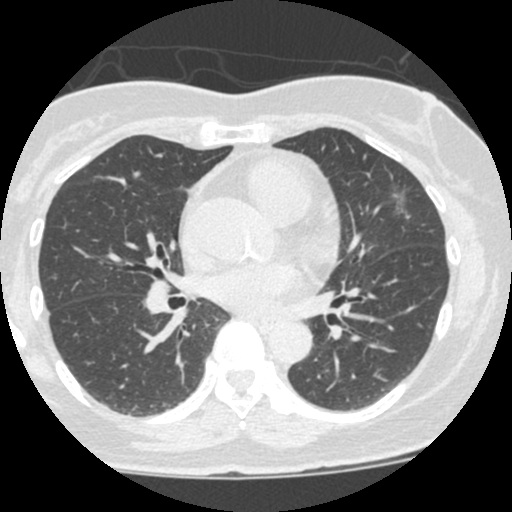
Axial chest CT slice 271 of 490 (counted from the lowest slice); 1.25 mm thick, image width 280 mm. Pulmonary nodule, outlined by two of the four readers. Box on this slice left=380, top=178, right=411, bottom=218, the union of the readers' outlines on this slice; median longest diameter on this slice 20.5 mm (readers' outlines 18.7–22.4 mm). Median ratings and the readers' spread, for the whole nodule: texture 1/5 (non-solid) from both readers; median margin 1.5/5 (readers ranged 1/5 (indistinct) to 2/5); median sphericity 3.5/5 (readers ranged 2/5 to 5/5 (round)); calcification absent from both readers; internal structure soft tissue from both readers; median subtlety 3/5 (readers ranged 1–5); median malignancy likelihood 2.5/5 (readers ranged 2–3). Scale key (1–5): texture non-solid→solid, margin indistinct→circumscribed, sphericity linear→round, subtlety extremely subtle→obvious, malignancy likelihood highly unlikely→highly suspicious of cancer. Box edges are in pixels from the top-left corner of the image.
Tube voltage 120 kVp; convolution kernel STANDARD.